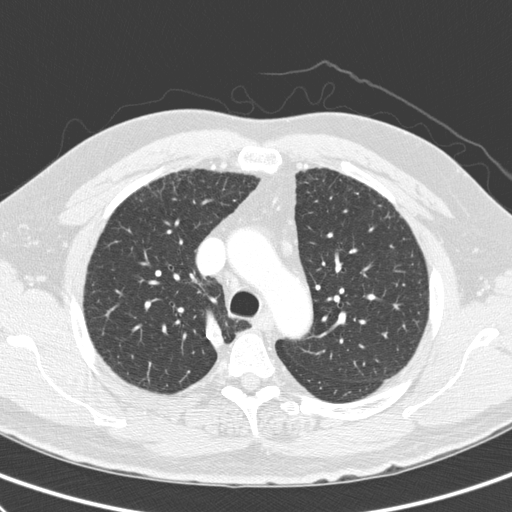
Chest CT, axial plane, 120 kVp, kernel D. Slice 212/300 from the bottom of the scan; thickness 2.00 mm; image width 339 mm.
No nodule 3 mm or larger was outlined here by any reader.